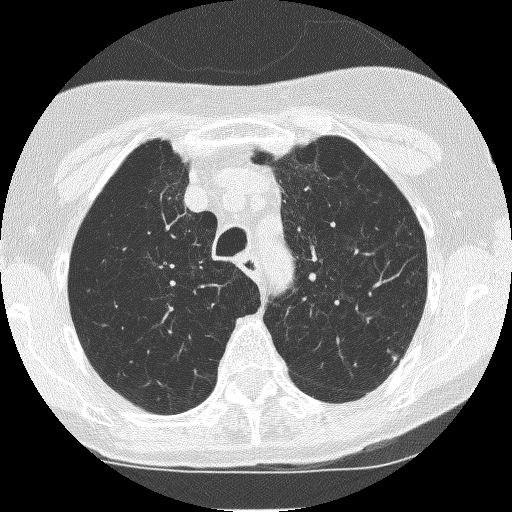
Chest CT, axial plane, 120 kVp, kernel BONE. Slice 185/235 from the bottom of the scan; thickness 1.25 mm; image width 275 mm.
Pulmonary nodule, outlined by all four readers, one of them on this slice. Box on this slice left=393, top=354, right=399, bottom=360, the one reader's outline on this slice; longest diameter on this slice 3.9 mm. Ratings across the readers, for the whole nodule: texture from 4/5 to 5/5 (solid) across the four readers; margin from 3/5 to 5/5 (circumscribed) across the four readers; sphericity from 3/5 (ovoid) to 4/5 across the four readers; calcification absent, all four readers agreeing; internal structure soft tissue, all four readers agreeing; subtlety from 4/5 to 5/5 across the four readers; malignancy likelihood 3–4/5 (the readers disagree). Scale key (1–5): texture non-solid→solid, margin indistinct→circumscribed, sphericity linear→round, subtlety extremely subtle→obvious, malignancy likelihood highly unlikely→highly suspicious of cancer. Box edges are in pixels from the top-left corner of the image.